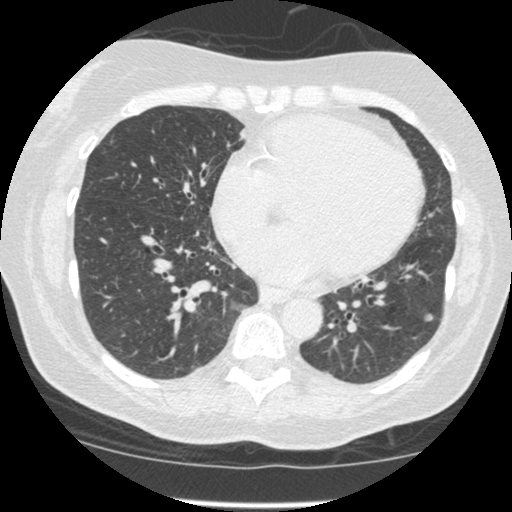
Axial chest CT slice 169 of 449 (counted from the lowest slice); tube voltage 120 kVp, convolution kernel STANDARD; slices 1.25 mm thick, image width 320 mm.
Pulmonary nodule outlined by all four readers; box left=423, top=313, right=434, bottom=322 (the union of the readers' outlines on this slice); longest diameter on this slice 4.9–7.6 mm across the four outlines. Ratings across the readers, for the whole nodule: texture from 1/5 (non-solid) to 5/5 (solid) across the four readers; margin from 3/5 to 5/5 (circumscribed) across the four readers; sphericity from 3/5 (ovoid) to 5/5 (round) across the four readers; calcification absent, all four readers agreeing; internal structure soft tissue, all four readers agreeing; subtlety 3–4/5 (the readers disagree); malignancy likelihood 3/5 from all four readers. Scale key (1–5): texture non-solid→solid, margin indistinct→circumscribed, sphericity linear→round, subtlety extremely subtle→obvious, malignancy likelihood highly unlikely→highly suspicious of cancer. Box edges are in pixels from the top-left corner of the image.